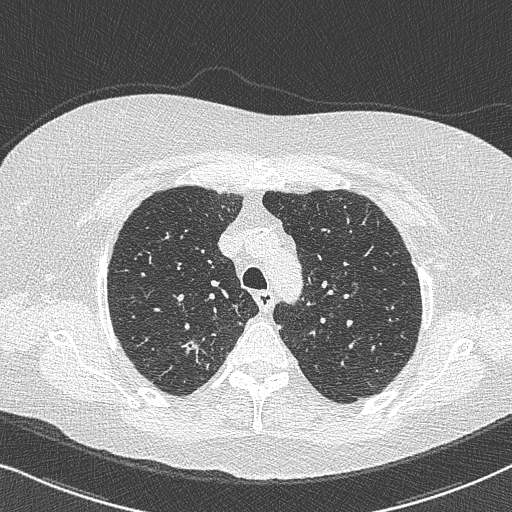
Axial chest CT slice 568 of 733 (counted from the lowest slice); 0.60 mm thick, image width 326 mm. Pulmonary nodule outlined by all four readers, two of them on this slice; box left=182, top=342, right=197, bottom=354 (the union of the readers' outlines on this slice); median longest diameter on this slice 8.8 mm (readers' outlines 8.0–9.6 mm). Ratings, median across the readers with their spread, for the whole nodule: median texture 5/5 (solid) (readers ranged 4/5 to 5/5 (solid)); margin 3/5 at the median of four readers, spread 1/5 (indistinct) to 4/5; median sphericity 3/5 (ovoid) (readers ranged 2/5 to 5/5 (round)); calcification absent from all four readers; internal structure soft tissue, all four readers agreeing; median subtlety 5/5 (readers ranged 4–5); median malignancy likelihood 4/5 (readers ranged 4–5). Scale key (1–5): texture non-solid→solid, margin indistinct→circumscribed, sphericity linear→round, subtlety extremely subtle→obvious, malignancy likelihood highly unlikely→highly suspicious of cancer. Box edges are in pixels from the top-left corner of the image.
Tube voltage 120 kVp; convolution kernel B50f.